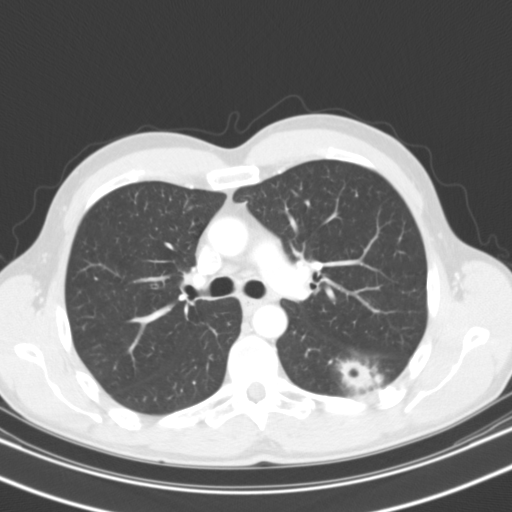
Axial chest CT slice 75 of 119 (counted from the lowest slice); 3.00 mm thick, image width 333 mm. Pulmonary nodule at left=335, top=358, right=384, bottom=394 (box = the union of the readers' outlines on this slice), outlined by all four readers; median longest diameter on this slice 30.6 mm (readers' outlines 28.2–32.5 mm). Median ratings and the readers' spread, for the whole nodule: texture 5/5 (solid) at the median of four readers, spread 4/5 to 5/5 (solid); median margin 3.5/5 (readers ranged 1/5 (indistinct) to 4/5); sphericity 4/5 at the median of four readers, spread 3/5 (ovoid) to 5/5 (round); calcification absent, all four readers agreeing; internal structure: soft tissue (three), air (one); subtlety 5/5 from all four readers; malignancy likelihood 4.5/5 at the median of four readers, spread 2–5. Scale key (1–5): texture non-solid→solid, margin indistinct→circumscribed, sphericity linear→round, subtlety extremely subtle→obvious, malignancy likelihood highly unlikely→highly suspicious of cancer. Box edges are in pixels from the top-left corner of the image.
Scan settings: 130 kVp, B31s reconstruction kernel.